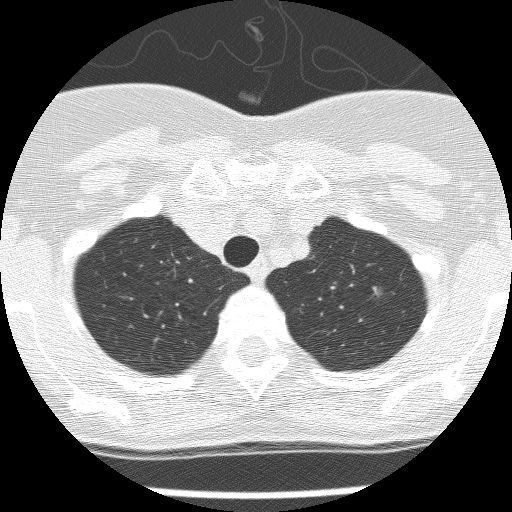
Axial slice 182 of 208 of a chest CT (slice 1 is the lowest), reconstructed with the BONE kernel at 120 kVp; 1.25 mm slice thickness and 263 mm image width.
Pulmonary nodule at left=377, top=287, right=382, bottom=294 (box = that reader's outline on this slice), outlined by one of the four readers; longest diameter on this slice 3.7 mm. That reader's ratings, for the whole nodule: texture 1/5 (non-solid); margin 3/5; sphericity 3/5 (ovoid); calcification absent; internal structure soft tissue; subtlety 1/5; malignancy likelihood 3/5. Scale key (1–5): texture non-solid→solid, margin indistinct→circumscribed, sphericity linear→round, subtlety extremely subtle→obvious, malignancy likelihood highly unlikely→highly suspicious of cancer. Box edges are in pixels from the top-left corner of the image.